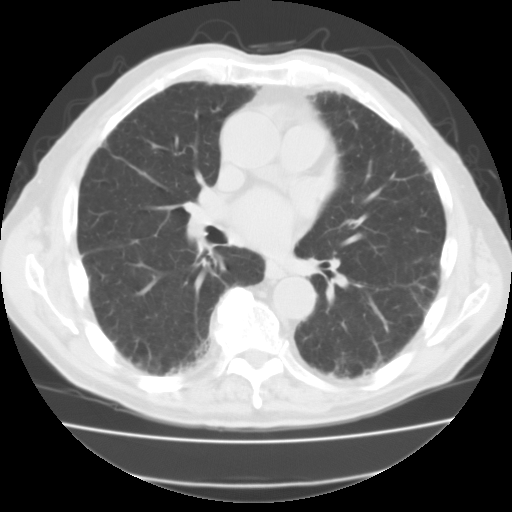
One axial slice (54 of 111, counting up from the lowest) of a chest CT acquired at 135 kVp with the FC01 kernel; the image is 366 mm wide and the slice is 3.00 mm thick.
No nodule of 3 mm or larger was outlined by any of the four readers on this slice.